One axial slice (567 of 733, counting up from the lowest) of a chest CT acquired at 120 kVp with the B50f kernel; the image is 326 mm wide and the slice is 0.60 mm thick.
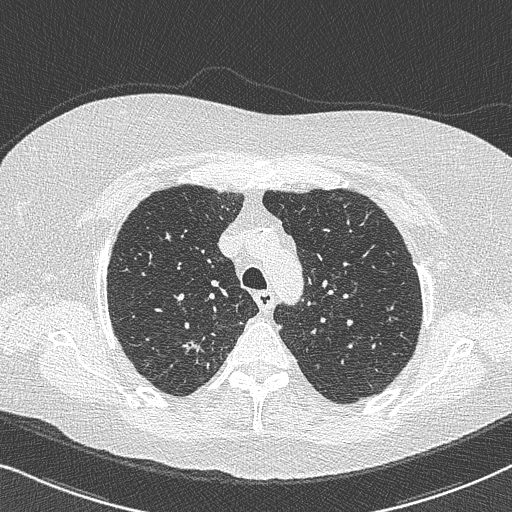
Pulmonary nodule, outlined by all four readers, two of them on this slice. Box on this slice left=181, top=339, right=203, bottom=354, the union of the readers' outlines on this slice; median longest diameter on this slice 12.8 mm (readers' outlines 10.9–14.7 mm). Median ratings and the readers' spread, for the whole nodule: median texture 5/5 (solid) (readers ranged 4/5 to 5/5 (solid)); median margin 3/5 (readers ranged 1/5 (indistinct) to 4/5); median sphericity 3/5 (ovoid) (readers ranged 2/5 to 5/5 (round)); calcification absent, all four readers agreeing; internal structure soft tissue, all four readers agreeing; subtlety 5/5 at the median of four readers, spread 4–5; median malignancy likelihood 4/5 (readers ranged 4–5). Scale key (1–5): texture non-solid→solid, margin indistinct→circumscribed, sphericity linear→round, subtlety extremely subtle→obvious, malignancy likelihood highly unlikely→highly suspicious of cancer. Box edges are in pixels from the top-left corner of the image.